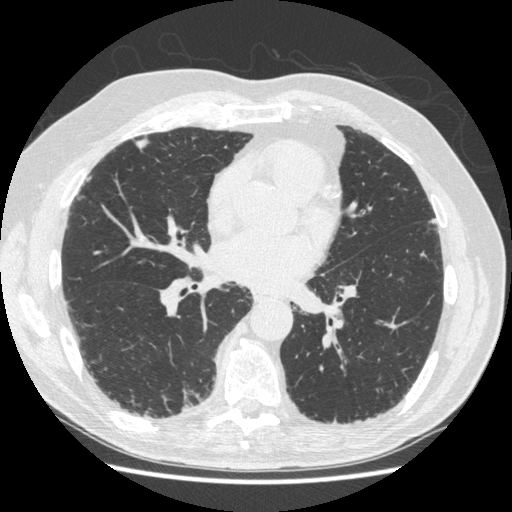
Axial chest CT slice 236 of 497 (counted from the lowest slice); 1.25 mm thick, image width 360 mm. Pulmonary nodule at left=133, top=135, right=151, bottom=152 (box = the union of the readers' outlines on this slice), outlined by all four readers; median longest diameter on this slice 10.3 mm (readers' outlines 10.1–13.1 mm). Ratings, median across the readers with their spread, for the whole nodule: texture 5/5 (solid) at the median of four readers, spread 1/5 (non-solid) to 5/5 (solid); median margin 3/5 (readers ranged 2/5 to 4/5); sphericity 3.5/5 at the median of four readers, spread 3/5 (ovoid) to 5/5 (round); calcification absent from all four readers; internal structure soft tissue, all four readers agreeing; subtlety 4/5 at the median of four readers, spread 1–5; malignancy likelihood 3/5 at the median of four readers, spread 2–4. Scale key (1–5): texture non-solid→solid, margin indistinct→circumscribed, sphericity linear→round, subtlety extremely subtle→obvious, malignancy likelihood highly unlikely→highly suspicious of cancer. Box edges are in pixels from the top-left corner of the image.
Scan settings: 120 kVp, STANDARD reconstruction kernel.